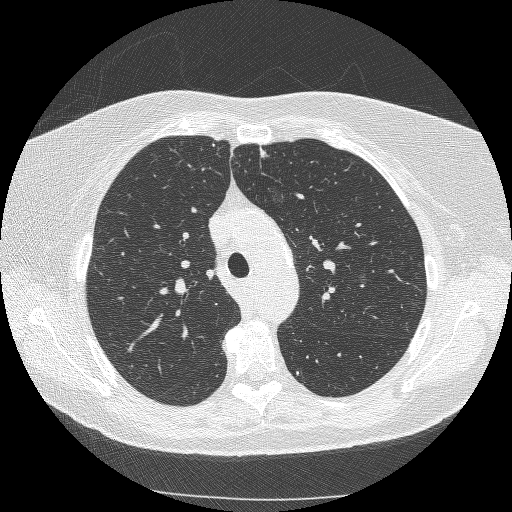
Slice 195/253 of a chest CT, counting up from the lowest; image width 320 mm, slice thickness 1.25 mm. Two pulmonary nodules are outlined on this slice; from the image's left to its right: (1) Pulmonary nodule outlined by one of the four readers; box left=260, top=148, right=267, bottom=157 (that reader's outline on this slice); longest diameter on this slice 6.6 mm. Ratings by that reader, for the whole nodule: texture 5/5 (solid); margin 4/5; sphericity 2/5; calcification absent; internal structure soft tissue; subtlety 3/5; malignancy likelihood 3/5. (2) Pulmonary nodule outlined by two of the four readers; box left=265, top=185, right=289, bottom=207 (the union of the readers' outlines on this slice); the two outlines give a longest diameter on this slice between 11.3 and 17.1 mm. The readers' ratings, as ranges where they differ, for the whole nodule: texture 1/5 (non-solid) from both readers; margin from 1/5 (indistinct) to 2/5 across the two readers; sphericity from 3/5 (ovoid) to 4/5 across the two readers; calcification absent, both readers agreeing; internal structure soft tissue from both readers; subtlety 1–3/5 (the readers disagree); malignancy likelihood 3–4/5 (the readers disagree). Scale key (1–5): texture non-solid→solid, margin indistinct→circumscribed, sphericity linear→round, subtlety extremely subtle→obvious, malignancy likelihood highly unlikely→highly suspicious of cancer. Box edges are in pixels from the top-left corner of the image.
Acquired at 120 kVp and reconstructed with the BONE kernel.